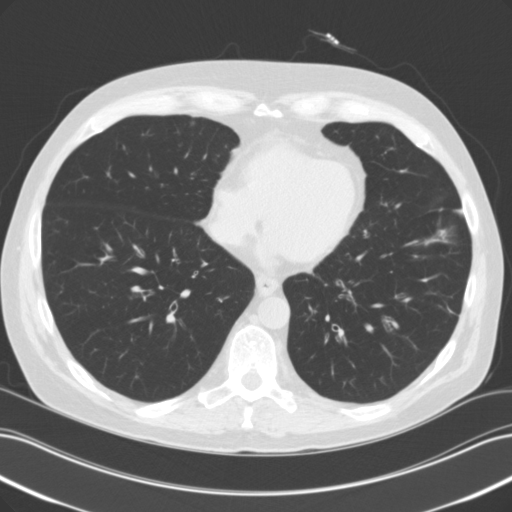
Chest CT, axial plane, 120 kVp, kernel B31f. Slice 44/118 from the bottom of the scan; thickness 3.00 mm; image width 362 mm.
Pulmonary nodule at left=448, top=308, right=454, bottom=313 (box = the union of the readers' outlines on this slice), outlined by all four readers, two of them on this slice; longest diameter on this slice 5.3 mm on average over the two outlines (5.0–5.5 mm). The readers' prevailing ratings and who disagreed, for the whole nodule: most readers (three of four) put texture at 5/5 (solid), others 4/5 (one); margin split among the readers: 4/5 (two), 5/5 (circumscribed) (two); sphericity 2/5, all four readers agreeing; calcification absent from all four readers; internal structure soft tissue, all four readers agreeing; subtlety split among the readers: 3/5 (two), 5/5 (two); malignancy likelihood 3/5 by two of four readers; the rest gave 1/5 (one), 2/5 (one). Scale key (1–5): texture non-solid→solid, margin indistinct→circumscribed, sphericity linear→round, subtlety extremely subtle→obvious, malignancy likelihood highly unlikely→highly suspicious of cancer. Box edges are in pixels from the top-left corner of the image.